Axial slice 137 of 250 of a chest CT (slice 1 is the lowest), reconstructed with the BONE kernel at 120 kVp; 1.25 mm slice thickness and 335 mm image width.
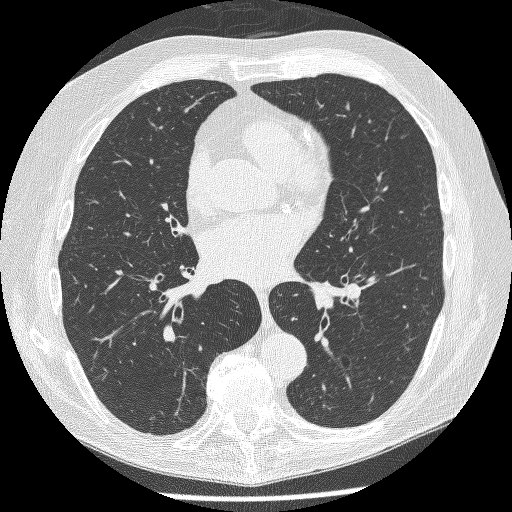
The readers outlined no nodule of 3 mm or more on this slice.